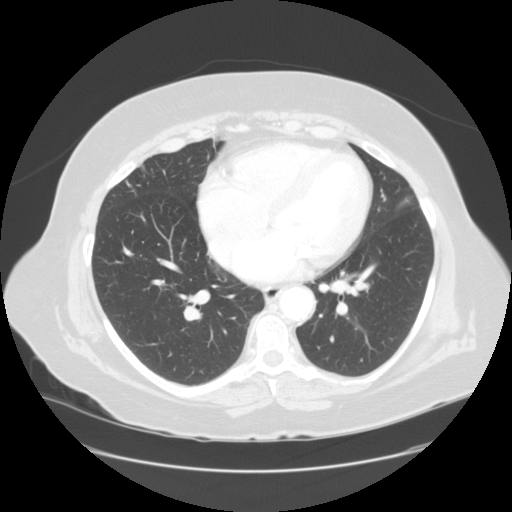
This is axial slice 64 of 133 (slice 1 is the lowest) of a chest CT; the image is 400 mm wide and the slice is 2.50 mm thick. No nodule of 3 mm or larger was outlined by any of the four readers on this slice.
Tube voltage 120 kVp; convolution kernel STANDARD.